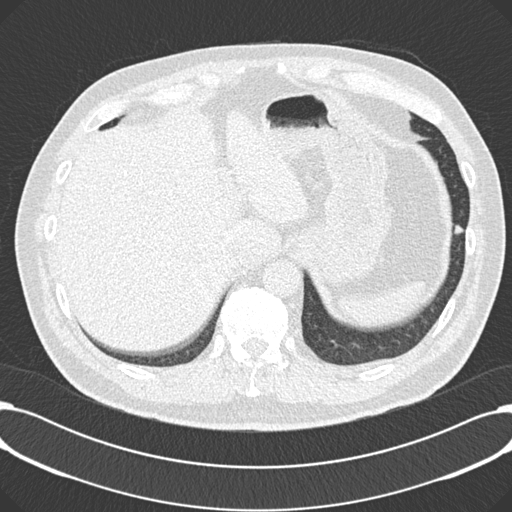
Chest CT, axial plane, 120 kVp, kernel B30f. Slice 42/195 from the bottom of the scan; thickness 2.00 mm; image width 370 mm.
Pulmonary nodule outlined by all four readers; box left=454, top=225, right=463, bottom=235 (the union of the readers' outlines on this slice); longest diameter on this slice 7.2 mm on average over the four outlines (6.2–8.1 mm). Ratings, by the readers' most common answer with dissent counted, for the whole nodule: texture 5/5 (solid) from all four readers; most readers (three of four) put margin at 5/5 (circumscribed), others 4/5 (one); sphericity 4/5 by three of four readers; the rest gave 3/5 (ovoid) (one); calcification absent, all four readers agreeing; internal structure soft tissue, all four readers agreeing; subtlety split among the readers: 4/5 (two), 5/5 (two); most readers (three of four) put malignancy likelihood at 3/5, others 2/5 (one). Scale key (1–5): texture non-solid→solid, margin indistinct→circumscribed, sphericity linear→round, subtlety extremely subtle→obvious, malignancy likelihood highly unlikely→highly suspicious of cancer. Box edges are in pixels from the top-left corner of the image.